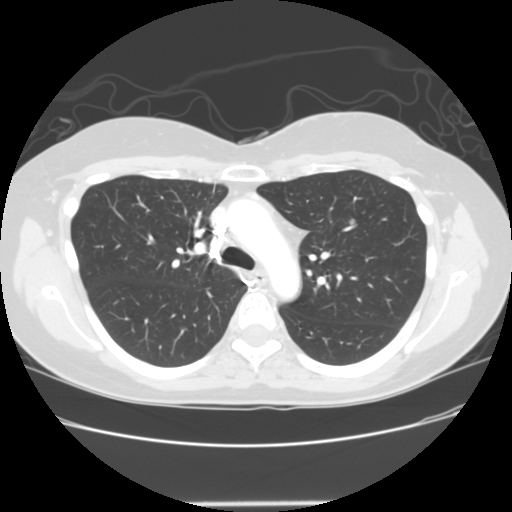
One axial slice (96 of 140, counting up from the lowest) of a chest CT acquired at 120 kVp with the STANDARD kernel; the image is 360 mm wide and the slice is 2.50 mm thick.
Pulmonary nodule, outlined by all four readers. Box on this slice left=348, top=218, right=356, bottom=225, the union of the readers' outlines on this slice; longest diameter on this slice 5.2 mm on average over the four outlines (3.5–6.3 mm). Ratings, by the readers' most common answer with dissent counted, for the whole nodule: texture 5/5 (solid), all four readers agreeing; most readers (three of four) put margin at 5/5 (circumscribed), others 4/5 (one); sphericity split among the readers: 4/5 (two), 5/5 (round) (two); calcification absent from all four readers; internal structure soft tissue, all four readers agreeing; subtlety 3/5 by three of four readers; the rest gave 4/5 (one); malignancy likelihood split among the readers: 2/5 (two), 3/5 (two). Scale key (1–5): texture non-solid→solid, margin indistinct→circumscribed, sphericity linear→round, subtlety extremely subtle→obvious, malignancy likelihood highly unlikely→highly suspicious of cancer. Box edges are in pixels from the top-left corner of the image.